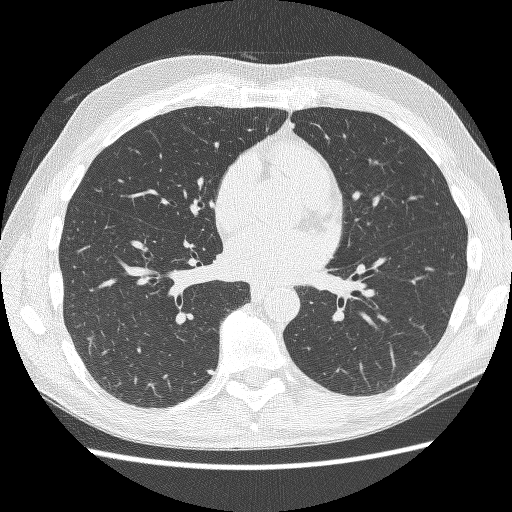
Axial chest CT slice 114 of 252 (counted from the lowest slice); tube voltage 120 kVp, convolution kernel BONE; slices 1.25 mm thick, image width 360 mm.
Pulmonary nodule at left=206, top=370, right=214, bottom=375 (box = that reader's outline on this slice), outlined by one of the four readers; longest diameter on this slice 6.3 mm. Ratings by that reader, for the whole nodule: texture 5/5 (solid); margin 5/5 (circumscribed); sphericity 4/5; calcification absent; internal structure soft tissue; subtlety 4/5; malignancy likelihood 2/5. Scale key (1–5): texture non-solid→solid, margin indistinct→circumscribed, sphericity linear→round, subtlety extremely subtle→obvious, malignancy likelihood highly unlikely→highly suspicious of cancer. Box edges are in pixels from the top-left corner of the image.